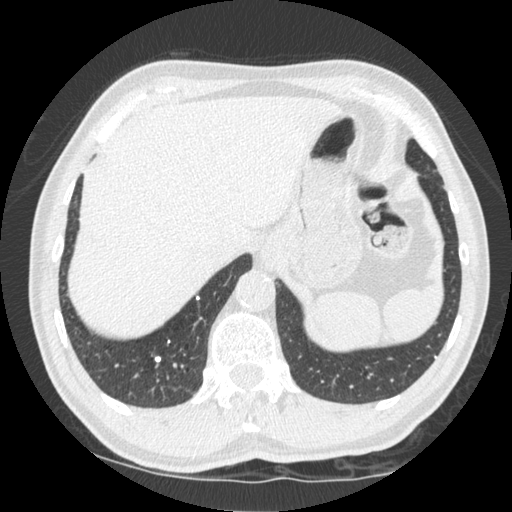
Axial slice 93 of 535 of a chest CT (slice 1 is the lowest), reconstructed with the STANDARD kernel at 120 kVp; 1.25 mm slice thickness and 340 mm image width.
Pulmonary nodule, outlined by all four readers. Box on this slice left=154, top=356, right=162, bottom=363, the union of the readers' outlines on this slice; longest diameter on this slice 5.0 mm on average over the four outlines (3.9–5.5 mm). Ratings, by the readers' most common answer with dissent counted, for the whole nodule: texture 5/5 (solid), all four readers agreeing; margin 5/5 (circumscribed), all four readers agreeing; sphericity split among the readers: 4/5 (two), 5/5 (round) (two); calcification solid calcification from all four readers; internal structure soft tissue, all four readers agreeing; most readers (three of four) put subtlety at 5/5, others 4/5 (one); malignancy likelihood 1/5, all four readers agreeing. Scale key (1–5): texture non-solid→solid, margin indistinct→circumscribed, sphericity linear→round, subtlety extremely subtle→obvious, malignancy likelihood highly unlikely→highly suspicious of cancer. Box edges are in pixels from the top-left corner of the image.